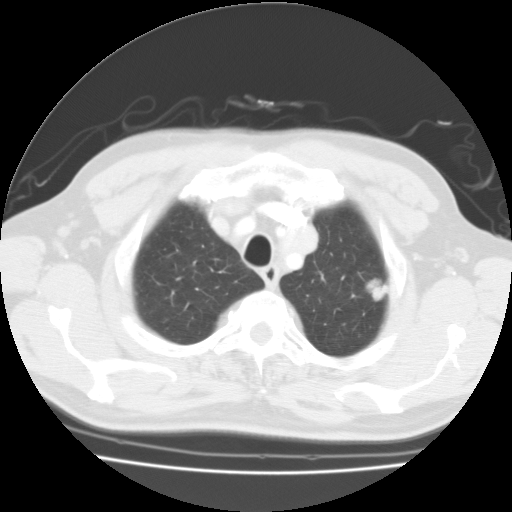
Axial slice 96 of 114 of a chest CT (slice 1 is the lowest), reconstructed with the FC01 kernel at 135 kVp; 3.00 mm slice thickness and 364 mm image width.
Pulmonary nodule, outlined by all four readers. Box on this slice left=363, top=275, right=389, bottom=303, the union of the readers' outlines on this slice; longest diameter on this slice 17.6 mm on average over the four outlines (15.7–20.2 mm). Ratings, by the readers' most common answer with dissent counted, for the whole nodule: most readers (three of four) put texture at 5/5 (solid), others 4/5 (one); margin 5/5 (circumscribed) by three of four readers; the rest gave 3/5 (one); sphericity 4/5 by three of four readers; the rest gave 5/5 (round) (one); calcification absent, all four readers agreeing; internal structure soft tissue, all four readers agreeing; subtlety 5/5 from all four readers; malignancy likelihood split among the readers: 4/5 (two), 5/5 (two). Scale key (1–5): texture non-solid→solid, margin indistinct→circumscribed, sphericity linear→round, subtlety extremely subtle→obvious, malignancy likelihood highly unlikely→highly suspicious of cancer. Box edges are in pixels from the top-left corner of the image.